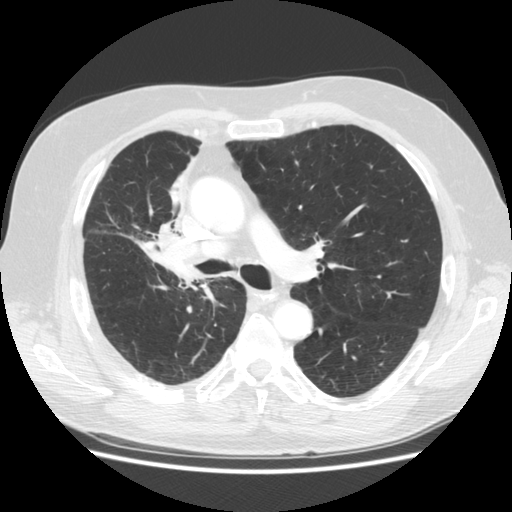
Axial chest CT slice 195 of 295 (counted from the lowest slice); tube voltage 120 kVp, convolution kernel STANDARD; slices 2.50 mm thick, image width 360 mm.
No nodule 3 mm or larger was outlined here by any reader.